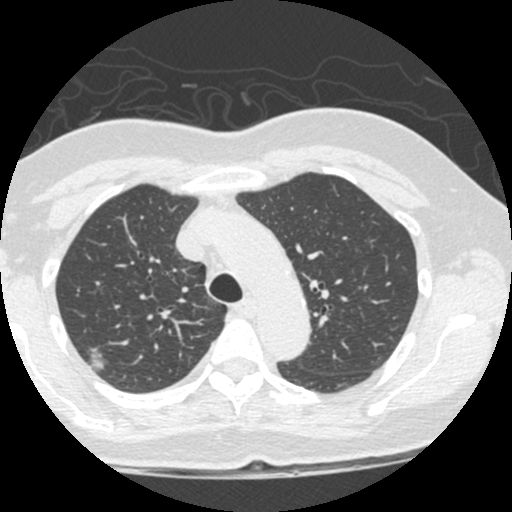
Axial slice 381 of 490 of a chest CT (slice 1 is the lowest), reconstructed with the STANDARD kernel at 120 kVp; 1.25 mm slice thickness and 280 mm image width.
Pulmonary nodule, outlined by three of the four readers. Box on this slice left=84, top=347, right=110, bottom=373, the union of the readers' outlines on this slice; longest diameter on this slice 14.4 mm on average over the three outlines (13.0–16.2 mm). The readers' prevailing ratings and who disagreed, for the whole nodule: most readers (two of three) put texture at 1/5 (non-solid), others 5/5 (solid) (one); margin 2/5 by two of three readers; the rest gave 4/5 (one); sphericity split among the readers: 3/5 (ovoid) (one), 4/5 (one), 5/5 (round) (one); calcification absent, all three readers agreeing; internal structure soft tissue from all three readers; subtlety 5/5 by two of three readers; the rest gave 1/5 (one); malignancy likelihood split among the readers: 2/5 (one), 3/5 (one), 5/5 (one). Scale key (1–5): texture non-solid→solid, margin indistinct→circumscribed, sphericity linear→round, subtlety extremely subtle→obvious, malignancy likelihood highly unlikely→highly suspicious of cancer. Box edges are in pixels from the top-left corner of the image.